Axial slice 79 of 125 of a chest CT (slice 1 is the lowest), reconstructed with the FC01 kernel at 135 kVp; 3.00 mm slice thickness and 369 mm image width.
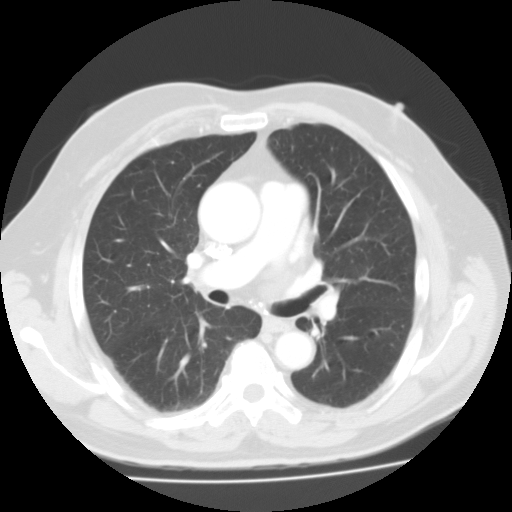
No nodule 3 mm or larger was outlined here by any reader.